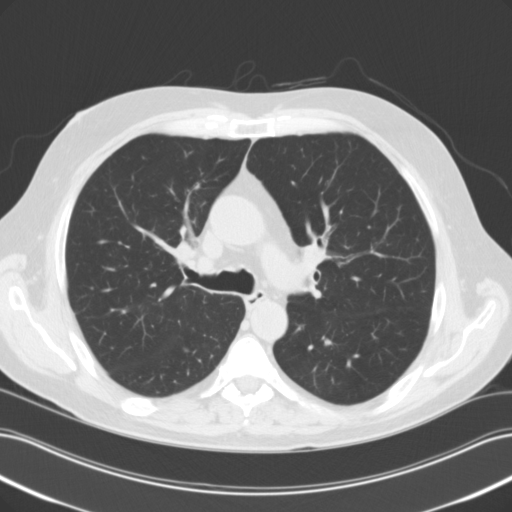
Chest CT, axial plane, 120 kVp, kernel B31f. Slice 76/118 from the bottom of the scan; thickness 3.00 mm; image width 362 mm.
Pulmonary nodule outlined by three of the four readers; box left=183, top=348, right=190, bottom=353 (the union of the readers' outlines on this slice); the three outlines give a longest diameter on this slice between 3.5 and 5.7 mm. The readers' ratings, as ranges where they differ, for the whole nodule: texture from 3/5 (part-solid) to 5/5 (solid) across the three readers; margin from 3/5 to 4/5 across the three readers; sphericity from 3/5 (ovoid) to 4/5 across the three readers; calcification absent, all three readers agreeing; internal structure soft tissue from all three readers; subtlety rated between 1 and 5 out of 5 by the three readers; malignancy likelihood from 2/5 to 3/5 across the three readers. Scale key (1–5): texture non-solid→solid, margin indistinct→circumscribed, sphericity linear→round, subtlety extremely subtle→obvious, malignancy likelihood highly unlikely→highly suspicious of cancer. Box edges are in pixels from the top-left corner of the image.